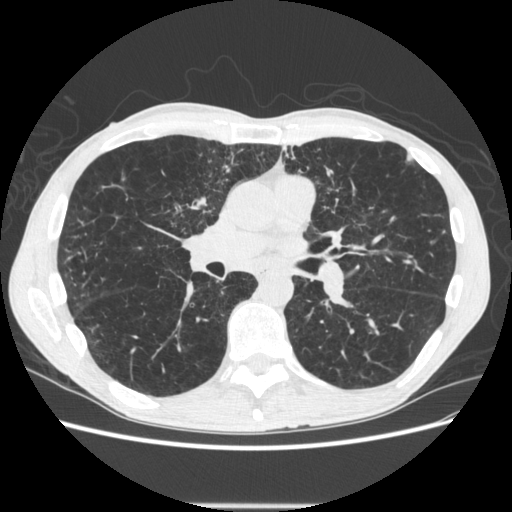
One axial slice (331 of 605, counting up from the lowest) of a chest CT acquired at 120 kVp with the STANDARD kernel; the image is 360 mm wide and the slice is 1.25 mm thick.
Pulmonary nodule, outlined by all four readers. Box on this slice left=406, top=154, right=413, bottom=163, the union of the readers' outlines on this slice; the four outlines give a longest diameter on this slice between 4.1 and 6.9 mm. The readers' ratings, as ranges where they differ, for the whole nodule: texture 5/5 (solid), all four readers agreeing; margin from 4/5 to 5/5 (circumscribed) across the four readers; sphericity from 3/5 (ovoid) to 5/5 (round) across the four readers; calcification absent from all four readers; internal structure soft tissue, all four readers agreeing; subtlety 4/5, all four readers agreeing; malignancy likelihood 1–3/5 (the readers disagree). Scale key (1–5): texture non-solid→solid, margin indistinct→circumscribed, sphericity linear→round, subtlety extremely subtle→obvious, malignancy likelihood highly unlikely→highly suspicious of cancer. Box edges are in pixels from the top-left corner of the image.